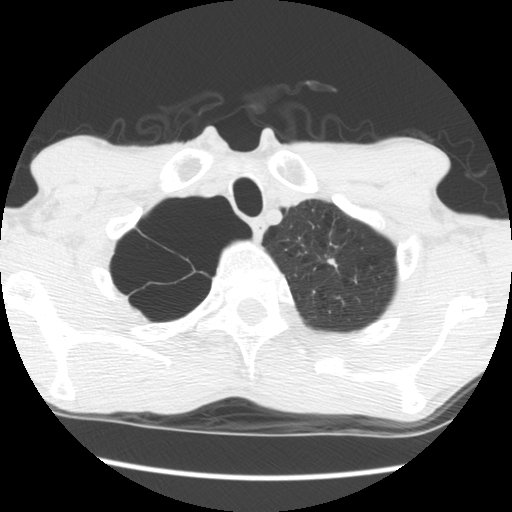
One axial slice (163 of 181, counting up from the lowest) of a chest CT acquired at 120 kVp with the STANDARD kernel; the image is 330 mm wide and the slice is 2.50 mm thick.
Pulmonary nodule at left=325, top=257, right=338, bottom=268 (box = the union of the readers' outlines on this slice), outlined by all four readers; longest diameter on this slice 4.3–9.3 mm across the four outlines. The readers' ratings, as ranges where they differ, for the whole nodule: texture 5/5 (solid) from all four readers; margin from 3/5 to 5/5 (circumscribed) across the four readers; sphericity from 2/5 to 3/5 (ovoid) across the four readers; calcification absent, all four readers agreeing; internal structure soft tissue, all four readers agreeing; subtlety rated between 3 and 4 out of 5 by the four readers; malignancy likelihood from 2/5 to 4/5 across the four readers. Scale key (1–5): texture non-solid→solid, margin indistinct→circumscribed, sphericity linear→round, subtlety extremely subtle→obvious, malignancy likelihood highly unlikely→highly suspicious of cancer. Box edges are in pixels from the top-left corner of the image.